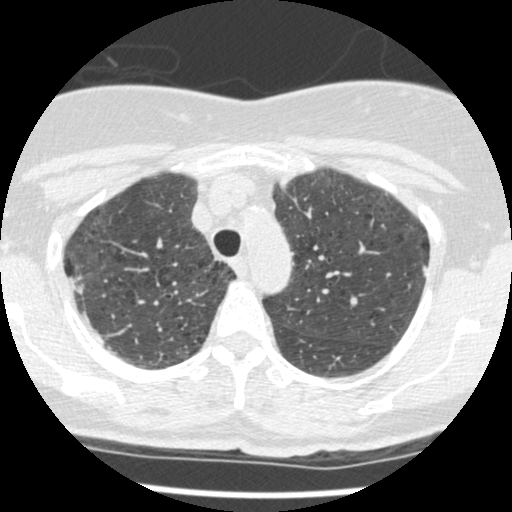
Axial chest CT slice 378 of 465 (counted from the lowest slice); tube voltage 120 kVp, convolution kernel STANDARD; slices 1.25 mm thick, image width 300 mm.
Pulmonary nodule outlined by one of the four readers; box left=75, top=286, right=83, bottom=294 (that reader's outline on this slice); longest diameter on this slice 5.5 mm. Ratings by that reader, for the whole nodule: texture 5/5 (solid); margin 4/5; sphericity 4/5; calcification absent; internal structure soft tissue; subtlety 3/5; malignancy likelihood 2/5. Scale key (1–5): texture non-solid→solid, margin indistinct→circumscribed, sphericity linear→round, subtlety extremely subtle→obvious, malignancy likelihood highly unlikely→highly suspicious of cancer. Box edges are in pixels from the top-left corner of the image.